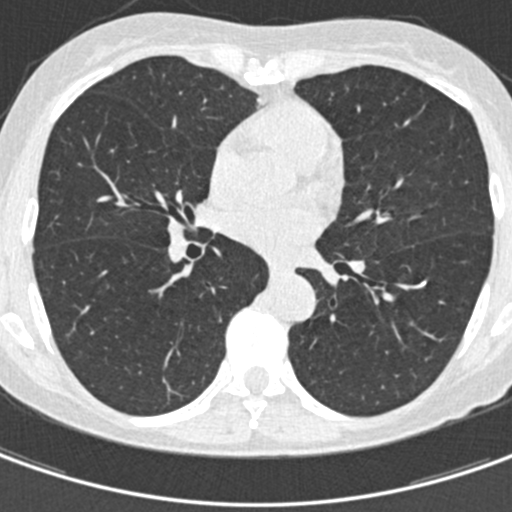
Axial chest CT slice 223 of 429 (counted from the lowest slice); 0.75 mm thick, image width 275 mm. Pulmonary nodule, outlined by one of the four readers. Box on this slice left=422, top=281, right=426, bottom=286, that reader's outline on this slice; longest diameter on this slice 3.1 mm. Ratings by that reader, for the whole nodule: texture 5/5 (solid); margin 5/5 (circumscribed); sphericity 4/5; calcification solid calcification; internal structure soft tissue; subtlety 2/5; malignancy likelihood 1/5. Scale key (1–5): texture non-solid→solid, margin indistinct→circumscribed, sphericity linear→round, subtlety extremely subtle→obvious, malignancy likelihood highly unlikely→highly suspicious of cancer. Box edges are in pixels from the top-left corner of the image.
Acquired at 120 kVp and reconstructed with the B30f kernel.